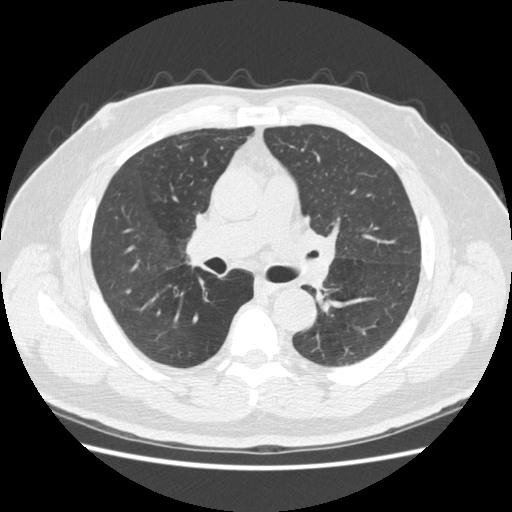
One axial slice (263 of 465, counting up from the lowest) of a chest CT acquired at 120 kVp with the STANDARD kernel; the image is 360 mm wide and the slice is 1.25 mm thick.
Pulmonary nodule at left=125, top=289, right=132, bottom=294 (box = that reader's outline on this slice), outlined by one of the four readers; longest diameter on this slice 5.4 mm. That reader's ratings, for the whole nodule: texture 5/5 (solid); margin 5/5 (circumscribed); sphericity 4/5; calcification absent; internal structure soft tissue; subtlety 4/5; malignancy likelihood 2/5. Scale key (1–5): texture non-solid→solid, margin indistinct→circumscribed, sphericity linear→round, subtlety extremely subtle→obvious, malignancy likelihood highly unlikely→highly suspicious of cancer. Box edges are in pixels from the top-left corner of the image.